Axial slice 458 of 536 of a chest CT (slice 1 is the lowest), reconstructed with the B30f kernel at 120 kVp; 0.75 mm slice thickness and 336 mm image width.
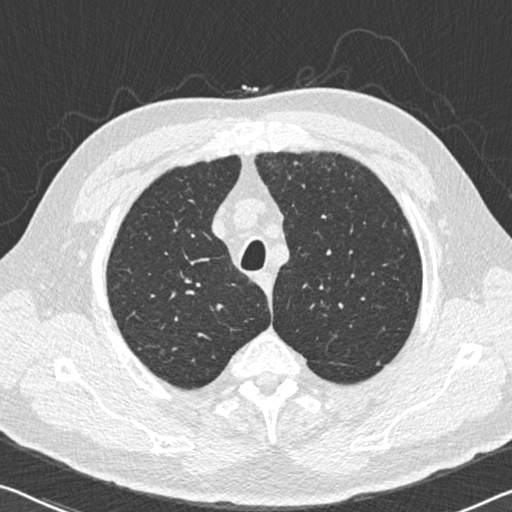
Pulmonary nodule, outlined by one of the four readers. Box on this slice left=402, top=228, right=407, bottom=236, that reader's outline on this slice; longest diameter on this slice 5.9 mm. That reader's ratings, for the whole nodule: texture 2/5; margin 3/5; sphericity 3/5 (ovoid); calcification absent; internal structure soft tissue; subtlety 3/5; malignancy likelihood 3/5. Scale key (1–5): texture non-solid→solid, margin indistinct→circumscribed, sphericity linear→round, subtlety extremely subtle→obvious, malignancy likelihood highly unlikely→highly suspicious of cancer. Box edges are in pixels from the top-left corner of the image.